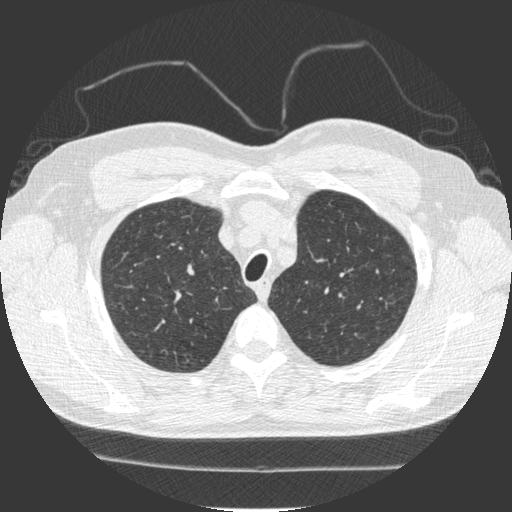
This is axial slice 191 of 241 (slice 1 is the lowest) of a chest CT; the image is 350 mm wide and the slice is 1.25 mm thick. Pulmonary nodule at left=188, top=264, right=192, bottom=269 (box = that reader's outline on this slice), outlined by one of the four readers; longest diameter on this slice 3.9 mm. Ratings by that reader, for the whole nodule: texture 5/5 (solid); margin 5/5 (circumscribed); sphericity 4/5; calcification absent; internal structure soft tissue; subtlety 3/5; malignancy likelihood 3/5. Scale key (1–5): texture non-solid→solid, margin indistinct→circumscribed, sphericity linear→round, subtlety extremely subtle→obvious, malignancy likelihood highly unlikely→highly suspicious of cancer. Box edges are in pixels from the top-left corner of the image.
Tube voltage 120 kVp; convolution kernel STANDARD.